Axial slice 114 of 253 of a chest CT (slice 1 is the lowest), reconstructed with the STANDARD kernel at 120 kVp; 1.25 mm slice thickness and 380 mm image width.
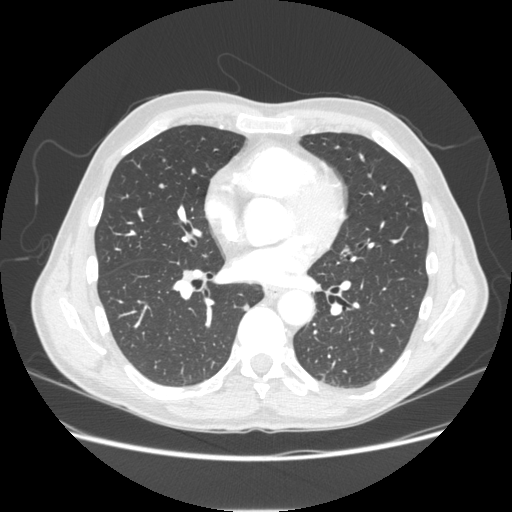
Two pulmonary nodules are outlined on this slice; from the image's left to its right: (1) Pulmonary nodule outlined by two of the four readers; box left=158, top=183, right=166, bottom=189 (the union of the readers' outlines on this slice); median longest diameter on this slice 5.7 mm (readers' outlines 5.4–6.1 mm). Median ratings and the readers' spread, for the whole nodule: texture 5/5 (solid), both readers agreeing; margin 4.5/5 at the median of two readers, spread 4/5 to 5/5 (circumscribed); median sphericity 3.5/5 (readers ranged 2/5 to 5/5 (round)); calcification absent from both readers; internal structure soft tissue from both readers; subtlety 2/5, both readers agreeing; malignancy likelihood 2.5/5 at the median of two readers, spread 2–3. (2) Pulmonary nodule at left=244, top=302, right=250, bottom=311 (box = the union of the readers' outlines on this slice), outlined by three of the four readers; longest diameter on this slice 5.9 mm on average over the three outlines (5.4–6.8 mm). The readers' prevailing ratings and who disagreed, for the whole nodule: texture 5/5 (solid), all three readers agreeing; margin 5/5 (circumscribed) from all three readers; most readers (two of three) put sphericity at 5/5 (round), others 3/5 (ovoid) (one); calcification absent from all three readers; internal structure soft tissue, all three readers agreeing; subtlety 3/5, all three readers agreeing; malignancy likelihood 3/5 by two of three readers; the rest gave 2/5 (one). Scale key (1–5): texture non-solid→solid, margin indistinct→circumscribed, sphericity linear→round, subtlety extremely subtle→obvious, malignancy likelihood highly unlikely→highly suspicious of cancer. Box edges are in pixels from the top-left corner of the image.